Axial chest CT slice 81 of 280 (counted from the lowest slice); tube voltage 120 kVp, convolution kernel D; slices 1.00 mm thick, image width 341 mm.
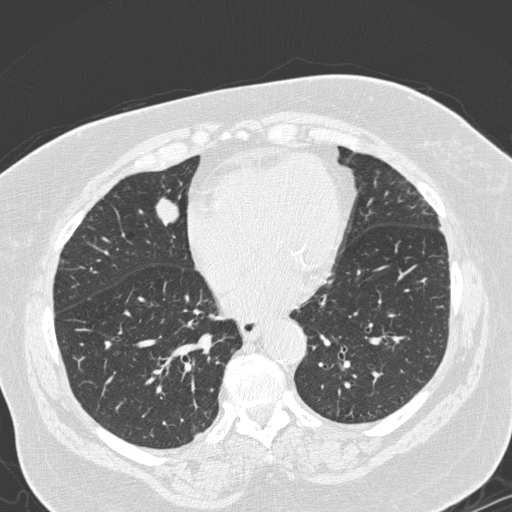
Pulmonary nodule outlined by all four readers; box left=154, top=197, right=179, bottom=226 (the union of the readers' outlines on this slice); the four outlines give a longest diameter on this slice between 17.0 and 20.3 mm. The readers' ratings, as ranges where they differ, for the whole nodule: texture 5/5 (solid), all four readers agreeing; margin from 4/5 to 5/5 (circumscribed) across the four readers; sphericity from 3/5 (ovoid) to 5/5 (round) across the four readers; calcification absent, all four readers agreeing; internal structure soft tissue, all four readers agreeing; subtlety 5/5, all four readers agreeing; malignancy likelihood rated between 2 and 5 out of 5 by the four readers. Scale key (1–5): texture non-solid→solid, margin indistinct→circumscribed, sphericity linear→round, subtlety extremely subtle→obvious, malignancy likelihood highly unlikely→highly suspicious of cancer. Box edges are in pixels from the top-left corner of the image.